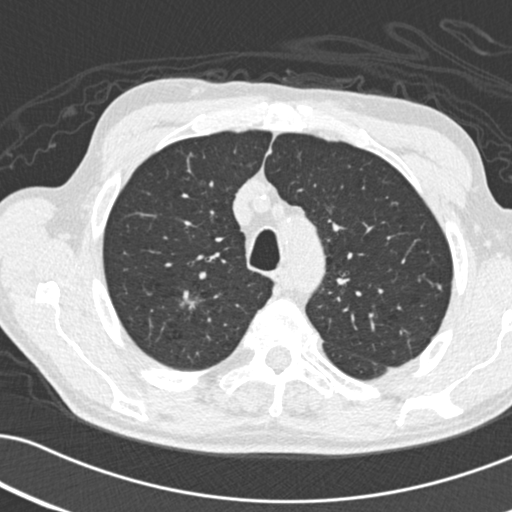
Axial slice 166 of 209 of a chest CT (slice 1 is the lowest), reconstructed with the B30f kernel at 120 kVp; 2.00 mm slice thickness and 320 mm image width.
Pulmonary nodule at left=179, top=290, right=203, bottom=311 (box = the one reader's outline on this slice), outlined by two of the four readers, one of them on this slice; longest diameter on this slice 15.1 mm. Ratings, median across the readers with their spread, for the whole nodule: texture 2/5 at the median of two readers, spread 1/5 (non-solid) to 3/5 (part-solid); median margin 3/5 (readers ranged 2/5 to 4/5); median sphericity 3/5 (ovoid) (readers ranged 2/5 to 4/5); calcification absent from both readers; internal structure soft tissue from both readers; median subtlety 4/5 (readers ranged 3–5); median malignancy likelihood 4/5 (readers ranged 3–5). Scale key (1–5): texture non-solid→solid, margin indistinct→circumscribed, sphericity linear→round, subtlety extremely subtle→obvious, malignancy likelihood highly unlikely→highly suspicious of cancer. Box edges are in pixels from the top-left corner of the image.